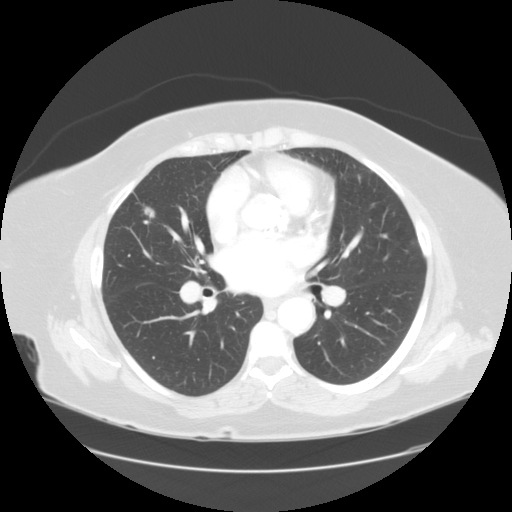
Axial chest CT slice 79 of 133 (counted from the lowest slice); tube voltage 120 kVp, convolution kernel STANDARD; slices 2.50 mm thick, image width 400 mm.
Pulmonary nodule outlined by all four readers; box left=143, top=205, right=156, bottom=219 (the union of the readers' outlines on this slice); the four outlines give a longest diameter on this slice between 11.1 and 12.4 mm. Ratings across the readers, for the whole nodule: texture from 1/5 (non-solid) to 5/5 (solid) across the four readers; margin from 2/5 to 5/5 (circumscribed) across the four readers; sphericity from 2/5 to 5/5 (round) across the four readers; calcification absent from all four readers; internal structure soft tissue, all four readers agreeing; subtlety from 1/5 to 5/5 across the four readers; malignancy likelihood rated between 2 and 4 out of 5 by the four readers. Scale key (1–5): texture non-solid→solid, margin indistinct→circumscribed, sphericity linear→round, subtlety extremely subtle→obvious, malignancy likelihood highly unlikely→highly suspicious of cancer. Box edges are in pixels from the top-left corner of the image.